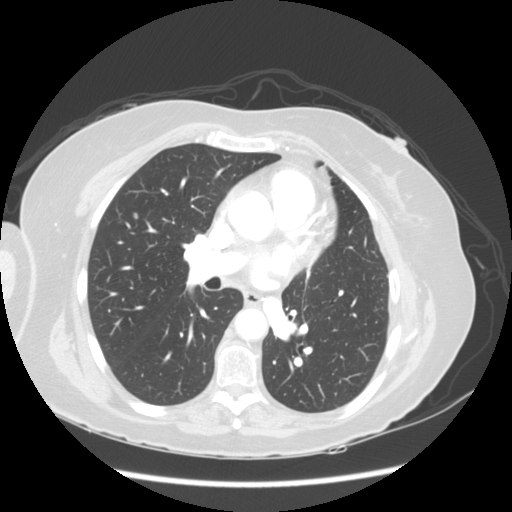
Slice 90/141 of a chest CT, counting up from the lowest; image width 360 mm, slice thickness 2.50 mm. Pulmonary nodule at left=132, top=212, right=139, bottom=219 (box = the union of the readers' outlines on this slice), outlined by two of the four readers; the two outlines give a longest diameter on this slice between 5.5 and 6.5 mm. Ratings across the readers, for the whole nodule: texture from 4/5 to 5/5 (solid) across the two readers; margin from 2/5 to 3/5 across the two readers; sphericity 3/5 (ovoid), both readers agreeing; calcification absent from both readers; internal structure soft tissue from both readers; subtlety 3–5/5 (the readers disagree); malignancy likelihood from 2/5 to 3/5 across the two readers. Scale key (1–5): texture non-solid→solid, margin indistinct→circumscribed, sphericity linear→round, subtlety extremely subtle→obvious, malignancy likelihood highly unlikely→highly suspicious of cancer. Box edges are in pixels from the top-left corner of the image.
Scan settings: 120 kVp, STANDARD reconstruction kernel.